One axial slice (69 of 105, counting up from the lowest) of a chest CT acquired at 135 kVp with the FC01 kernel; the image is 336 mm wide and the slice is 3.00 mm thick.
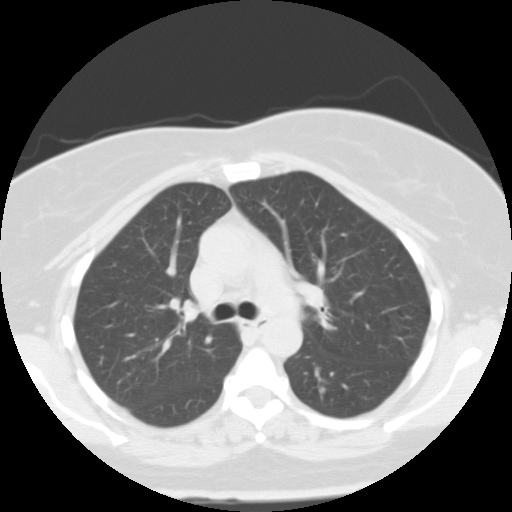
Pulmonary nodule, outlined by three of the four readers. Box on this slice left=319, top=387, right=325, bottom=395, the union of the readers' outlines on this slice; longest diameter on this slice 4.7 mm on average over the three outlines (3.8–5.6 mm). The readers' prevailing ratings and who disagreed, for the whole nodule: texture 5/5 (solid) by two of three readers; the rest gave 4/5 (one); most readers (two of three) put margin at 4/5, others 5/5 (circumscribed) (one); sphericity 5/5 (round) by two of three readers; the rest gave 4/5 (one); calcification non-central calcification from all three readers; internal structure soft tissue, all three readers agreeing; subtlety split among the readers: 2/5 (one), 3/5 (one), 5/5 (one); most readers (two of three) put malignancy likelihood at 3/5, others 2/5 (one). Scale key (1–5): texture non-solid→solid, margin indistinct→circumscribed, sphericity linear→round, subtlety extremely subtle→obvious, malignancy likelihood highly unlikely→highly suspicious of cancer. Box edges are in pixels from the top-left corner of the image.